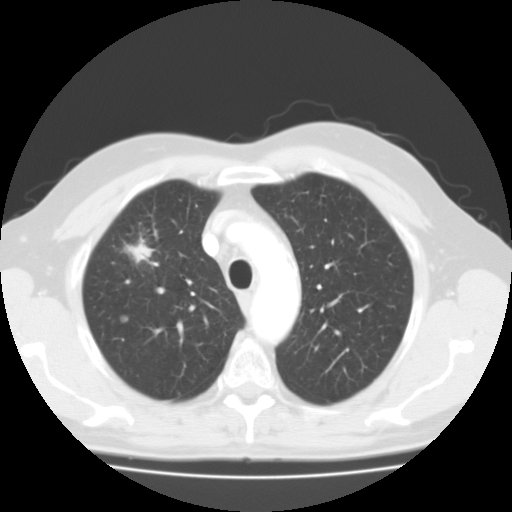
Slice 85/109 of a chest CT, counting up from the lowest; image width 369 mm, slice thickness 3.00 mm. Two pulmonary nodules on this slice, listed from the image's left to its right. (1) Pulmonary nodule outlined by all four readers; box left=119, top=315, right=129, bottom=323 (the union of the readers' outlines on this slice); median longest diameter on this slice 6.8 mm (readers' outlines 5.2–7.2 mm). Median ratings and the readers' spread, for the whole nodule: median texture 5/5 (solid) (readers ranged 2/5 to 5/5 (solid)); median margin 4/5 (readers ranged 3/5 to 5/5 (circumscribed)); median sphericity 4.5/5 (readers ranged 3/5 (ovoid) to 5/5 (round)); calcification absent, all four readers agreeing; internal structure soft tissue from all four readers; median subtlety 4/5 (readers ranged 3–5); malignancy likelihood 2/5 at the median of four readers, spread 2–3. (2) Pulmonary nodule outlined by three of the four readers; box left=124, top=238, right=160, bottom=268 (the union of the readers' outlines on this slice); longest diameter on this slice 27.8–30.0 mm across the three outlines. Ratings across the readers, for the whole nodule: texture from 4/5 to 5/5 (solid) across the three readers; margin from 1/5 (indistinct) to 4/5 across the three readers; sphericity from 2/5 to 3/5 (ovoid) across the three readers; calcification absent, all three readers agreeing; internal structure soft tissue from all three readers; subtlety 5/5, all three readers agreeing; malignancy likelihood 3–5/5 (the readers disagree). Scale key (1–5): texture non-solid→solid, margin indistinct→circumscribed, sphericity linear→round, subtlety extremely subtle→obvious, malignancy likelihood highly unlikely→highly suspicious of cancer. Box edges are in pixels from the top-left corner of the image.
Scan settings: 135 kVp, FC01 reconstruction kernel.